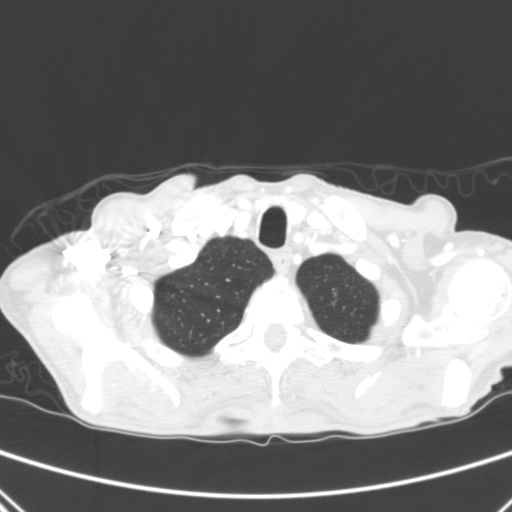
Slice 266/290 of a chest CT, counting up from the lowest; image width 327 mm, slice thickness 2.00 mm. Pulmonary nodule, outlined by one of the four readers. Box on this slice left=334, top=293, right=337, bottom=298, that reader's outline on this slice; longest diameter on this slice 3.4 mm. Ratings by that reader, for the whole nodule: texture 5/5 (solid); margin 4/5; sphericity 3/5 (ovoid); calcification absent; internal structure soft tissue; subtlety 5/5; malignancy likelihood 3/5. Scale key (1–5): texture non-solid→solid, margin indistinct→circumscribed, sphericity linear→round, subtlety extremely subtle→obvious, malignancy likelihood highly unlikely→highly suspicious of cancer. Box edges are in pixels from the top-left corner of the image.
Acquired at 120 kVp and reconstructed with the B kernel.